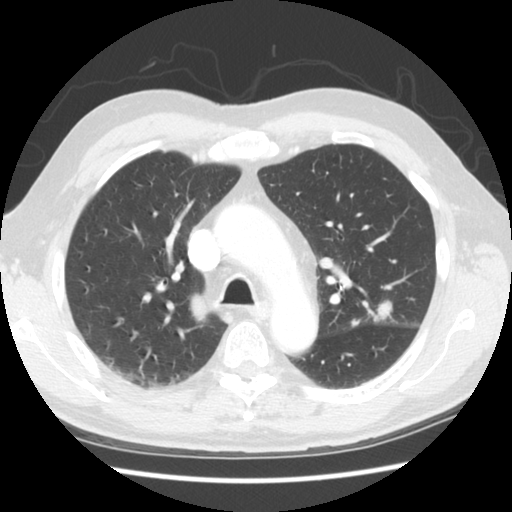
Axial slice 177 of 258 of a chest CT (slice 1 is the lowest), reconstructed with the STANDARD kernel at 120 kVp; 2.50 mm slice thickness and 340 mm image width.
Two pulmonary nodules are outlined on this slice; from the image's left to its right: (1) Pulmonary nodule at left=350, top=319, right=359, bottom=328 (box = the union of the readers' outlines on this slice), outlined by three of the four readers; longest diameter on this slice 5.6 mm on average over the three outlines (5.2–6.5 mm). The readers' prevailing ratings and who disagreed, for the whole nodule: texture 5/5 (solid), all three readers agreeing; margin 3/5 by two of three readers; the rest gave 4/5 (one); most readers (two of three) put sphericity at 2/5, others 3/5 (ovoid) (one); calcification absent from all three readers; internal structure soft tissue from all three readers; most readers (two of three) put subtlety at 2/5, others 4/5 (one); malignancy likelihood split among the readers: 2/5 (one), 3/5 (one), 4/5 (one). (2) Pulmonary nodule, outlined by all four readers. Box on this slice left=373, top=299, right=394, bottom=325, the union of the readers' outlines on this slice; longest diameter on this slice 18.7 mm on average over the four outlines (17.5–20.3 mm). The readers' prevailing ratings and who disagreed, for the whole nodule: texture 5/5 (solid) from all four readers; margin split among the readers: 3/5 (two), 4/5 (two); sphericity 3/5 (ovoid) by two of four readers; the rest gave 2/5 (one), 4/5 (one); calcification absent, all four readers agreeing; internal structure soft tissue, all four readers agreeing; subtlety 5/5 from all four readers; most readers (three of four) put malignancy likelihood at 5/5, others 3/5 (one). Scale key (1–5): texture non-solid→solid, margin indistinct→circumscribed, sphericity linear→round, subtlety extremely subtle→obvious, malignancy likelihood highly unlikely→highly suspicious of cancer. Box edges are in pixels from the top-left corner of the image.